Chest CT, axial plane, 120 kVp, kernel B30f. Slice 335/376 from the bottom of the scan; thickness 0.75 mm; image width 236 mm.
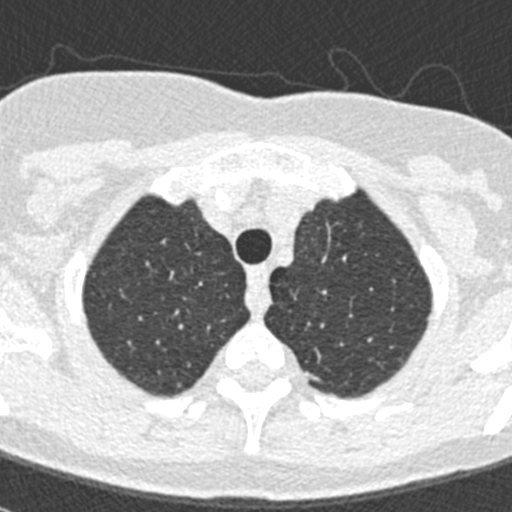
Pulmonary nodule outlined by one of the four readers; box left=176, top=382, right=181, bottom=388 (that reader's outline on this slice); longest diameter on this slice 2.9 mm. Ratings by that reader, for the whole nodule: texture 5/5 (solid); margin 4/5; sphericity 4/5; calcification absent; internal structure soft tissue; subtlety 5/5; malignancy likelihood 3/5. Scale key (1–5): texture non-solid→solid, margin indistinct→circumscribed, sphericity linear→round, subtlety extremely subtle→obvious, malignancy likelihood highly unlikely→highly suspicious of cancer. Box edges are in pixels from the top-left corner of the image.